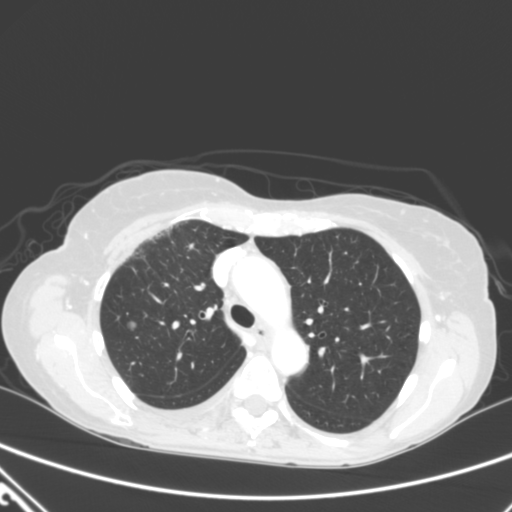
Axial slice 232 of 320 of a chest CT (slice 1 is the lowest), reconstructed with the B kernel at 120 kVp; 2.00 mm slice thickness and 339 mm image width.
Pulmonary nodule at left=126, top=321, right=137, bottom=331 (box = the union of the readers' outlines on this slice), outlined by all four readers; median longest diameter on this slice 6.6 mm (readers' outlines 5.3–7.7 mm). Ratings, median across the readers with their spread, for the whole nodule: texture 5/5 (solid) from all four readers; median margin 5/5 (circumscribed) (readers ranged 4/5 to 5/5 (circumscribed)); median sphericity 4.5/5 (readers ranged 4/5 to 5/5 (round)); calcification absent, all four readers agreeing; internal structure soft tissue from all four readers; subtlety 5/5, all four readers agreeing; median malignancy likelihood 4.5/5 (readers ranged 2–5). Scale key (1–5): texture non-solid→solid, margin indistinct→circumscribed, sphericity linear→round, subtlety extremely subtle→obvious, malignancy likelihood highly unlikely→highly suspicious of cancer. Box edges are in pixels from the top-left corner of the image.